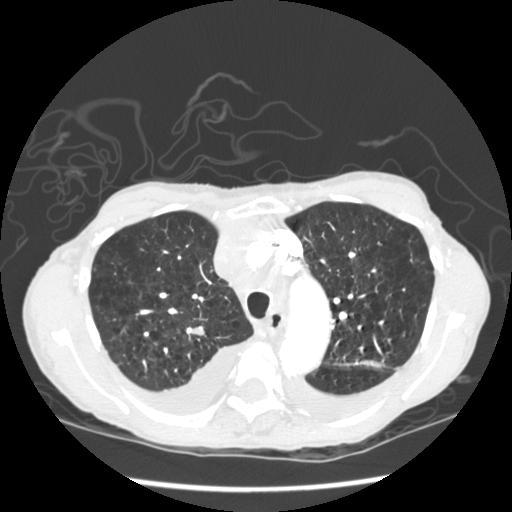
Chest CT, axial plane, 120 kVp, kernel STANDARD. Slice 172/233 from the bottom of the scan; thickness 1.25 mm; image width 340 mm.
Pulmonary nodule, outlined by all four readers. Box on this slice left=190, top=327, right=205, bottom=336, the union of the readers' outlines on this slice; median longest diameter on this slice 8.4 mm (readers' outlines 8.3–9.5 mm). Ratings, median across the readers with their spread, for the whole nodule: texture 5/5 (solid), all four readers agreeing; median margin 5/5 (circumscribed) (readers ranged 4/5 to 5/5 (circumscribed)); median sphericity 3.5/5 (readers ranged 3/5 (ovoid) to 4/5); calcification absent from all four readers; internal structure soft tissue from all four readers; subtlety 5/5 at the median of four readers, spread 4–5; malignancy likelihood 3/5 at the median of four readers, spread 2–4. Scale key (1–5): texture non-solid→solid, margin indistinct→circumscribed, sphericity linear→round, subtlety extremely subtle→obvious, malignancy likelihood highly unlikely→highly suspicious of cancer. Box edges are in pixels from the top-left corner of the image.